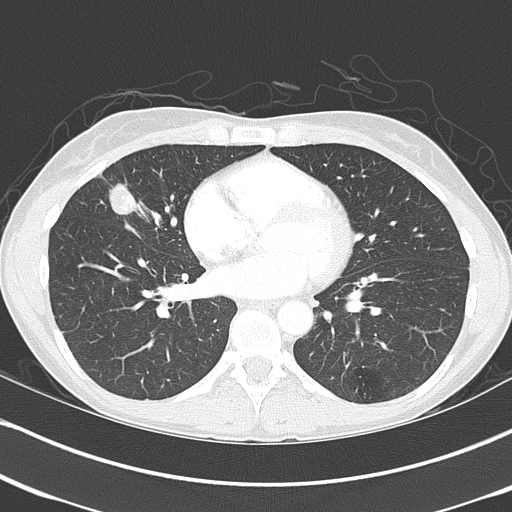
Axial slice 186 of 368 of a chest CT (slice 1 is the lowest), reconstructed with the B70f kernel at 120 kVp; 2.00 mm slice thickness and 319 mm image width.
Pulmonary nodule outlined by all four readers; box left=108, top=182, right=137, bottom=216 (the union of the readers' outlines on this slice); median longest diameter on this slice 21.4 mm (readers' outlines 19.9–23.6 mm). Ratings, median across the readers with their spread, for the whole nodule: texture 5/5 (solid), all four readers agreeing; margin 4/5 at the median of four readers, spread 2/5 to 5/5 (circumscribed); median sphericity 3/5 (ovoid) (readers ranged 2/5 to 3/5 (ovoid)); calcification split among the readers: laminated calcification (one), absent (one), popcorn calcification (one), non-central calcification (one); internal structure soft tissue from all four readers; subtlety 5/5 from all four readers; malignancy likelihood 3/5 at the median of four readers, spread 1–5. Scale key (1–5): texture non-solid→solid, margin indistinct→circumscribed, sphericity linear→round, subtlety extremely subtle→obvious, malignancy likelihood highly unlikely→highly suspicious of cancer. Box edges are in pixels from the top-left corner of the image.